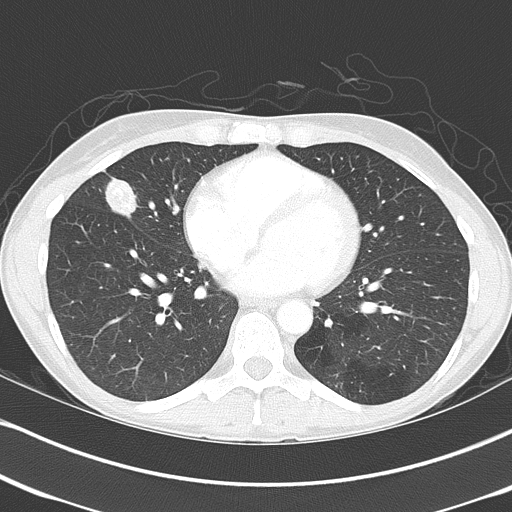
This is axial slice 178 of 368 (slice 1 is the lowest) of a chest CT; the image is 319 mm wide and the slice is 2.00 mm thick. Pulmonary nodule outlined by all four readers; box left=104, top=174, right=138, bottom=217 (the union of the readers' outlines on this slice); the four outlines give a longest diameter on this slice between 24.9 and 30.7 mm. The readers' ratings, as ranges where they differ, for the whole nodule: texture 5/5 (solid) from all four readers; margin from 2/5 to 5/5 (circumscribed) across the four readers; sphericity from 2/5 to 3/5 (ovoid) across the four readers; calcification split among the readers: laminated calcification (one), absent (one), popcorn calcification (one), non-central calcification (one); internal structure soft tissue, all four readers agreeing; subtlety 5/5, all four readers agreeing; malignancy likelihood from 1/5 to 5/5 across the four readers. Scale key (1–5): texture non-solid→solid, margin indistinct→circumscribed, sphericity linear→round, subtlety extremely subtle→obvious, malignancy likelihood highly unlikely→highly suspicious of cancer. Box edges are in pixels from the top-left corner of the image.
Acquired at 120 kVp and reconstructed with the B70f kernel.